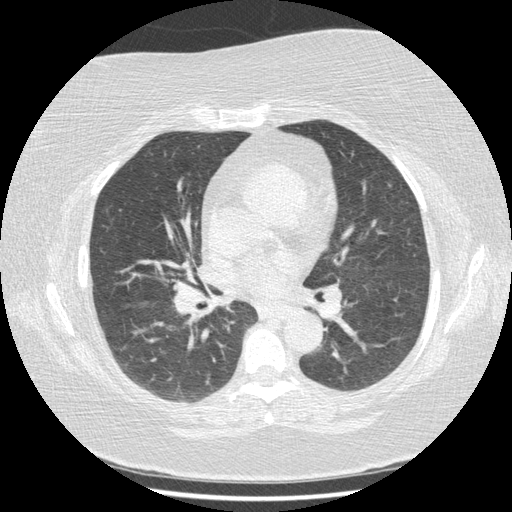
This is axial slice 234 of 417 (slice 1 is the lowest) of a chest CT; the image is 360 mm wide and the slice is 1.25 mm thick. Pulmonary nodule outlined by three of the four readers, two of them on this slice; box left=387, top=182, right=393, bottom=188 (the union of the readers' outlines on this slice); longest diameter on this slice 4.1 mm on average over the two outlines (3.5–4.7 mm). The readers' prevailing ratings and who disagreed, for the whole nodule: most readers (two of three) put texture at 5/5 (solid), others 3/5 (part-solid) (one); margin split among the readers: 2/5 (one), 3/5 (one), 4/5 (one); sphericity 4/5, all three readers agreeing; calcification absent, all three readers agreeing; internal structure soft tissue, all three readers agreeing; most readers (two of three) put subtlety at 4/5, others 5/5 (one); most readers (two of three) put malignancy likelihood at 3/5, others 2/5 (one). Scale key (1–5): texture non-solid→solid, margin indistinct→circumscribed, sphericity linear→round, subtlety extremely subtle→obvious, malignancy likelihood highly unlikely→highly suspicious of cancer. Box edges are in pixels from the top-left corner of the image.
Tube voltage 120 kVp; convolution kernel STANDARD.